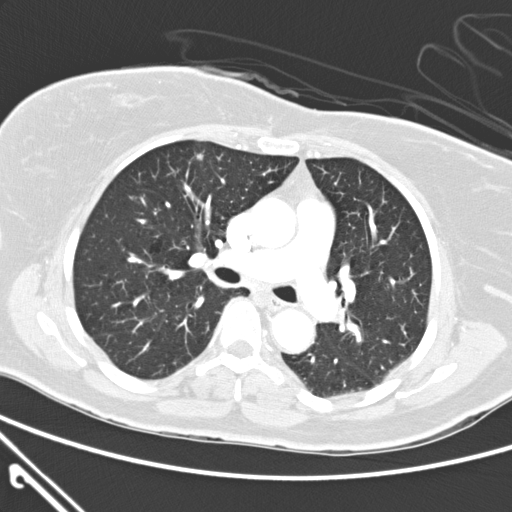
Axial chest CT slice 164 of 300 (counted from the lowest slice); tube voltage 120 kVp, convolution kernel D; slices 2.00 mm thick, image width 323 mm.
Pulmonary nodule, outlined by three of the four readers. Box on this slice left=196, top=153, right=204, bottom=162, the union of the readers' outlines on this slice; longest diameter on this slice 5.6 mm on average over the three outlines (4.9–6.3 mm). The readers' prevailing ratings and who disagreed, for the whole nodule: texture 5/5 (solid) by two of three readers; the rest gave 4/5 (one); most readers (two of three) put margin at 4/5, others 3/5 (one); sphericity 4/5, all three readers agreeing; calcification absent, all three readers agreeing; internal structure soft tissue, all three readers agreeing; subtlety 3/5 by two of three readers; the rest gave 5/5 (one); malignancy likelihood split among the readers: 2/5 (one), 3/5 (one), 4/5 (one). Scale key (1–5): texture non-solid→solid, margin indistinct→circumscribed, sphericity linear→round, subtlety extremely subtle→obvious, malignancy likelihood highly unlikely→highly suspicious of cancer. Box edges are in pixels from the top-left corner of the image.